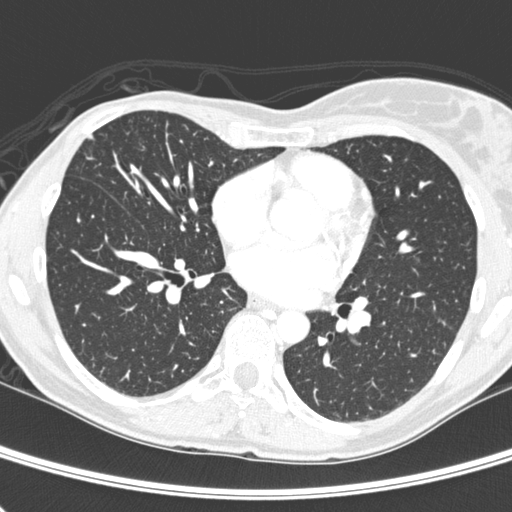
Axial slice 136 of 280 of a chest CT (slice 1 is the lowest), reconstructed with the D kernel at 120 kVp; 1.00 mm slice thickness and 296 mm image width.
Pulmonary nodule, outlined by two of the four readers. Box on this slice left=88, top=135, right=96, bottom=141, the union of the readers' outlines on this slice; median longest diameter on this slice 4.2 mm (readers' outlines 3.4–4.9 mm). Ratings, median across the readers with their spread, for the whole nodule: texture 5/5 (solid), both readers agreeing; median margin 4/5 (readers ranged 3/5 to 5/5 (circumscribed)); sphericity 3/5 (ovoid) at the median of two readers, spread 2/5 to 4/5; calcification absent from both readers; internal structure soft tissue from both readers; median subtlety 4/5 (readers ranged 3–5); median malignancy likelihood 2.5/5 (readers ranged 2–3). Scale key (1–5): texture non-solid→solid, margin indistinct→circumscribed, sphericity linear→round, subtlety extremely subtle→obvious, malignancy likelihood highly unlikely→highly suspicious of cancer. Box edges are in pixels from the top-left corner of the image.